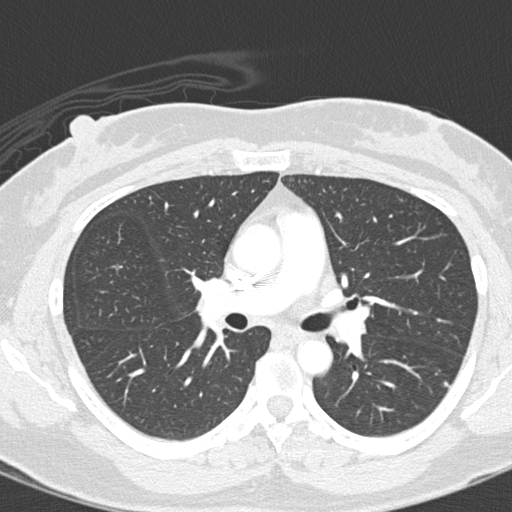
Slice 173/278 of a chest CT, counting up from the lowest; image width 290 mm, slice thickness 1.00 mm. No nodule of 3 mm or larger was outlined by any of the four readers on this slice.
Acquired at 120 kVp and reconstructed with the B45f kernel.